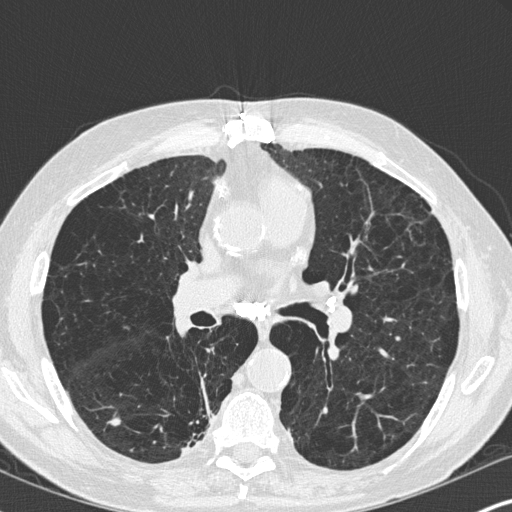
Axial slice 180 of 347 of a chest CT (slice 1 is the lowest), reconstructed with the B45f kernel at 120 kVp; 1.00 mm slice thickness and 320 mm image width.
Pulmonary nodule, outlined by all four readers. Box on this slice left=107, top=416, right=121, bottom=427, the union of the readers' outlines on this slice; longest diameter on this slice 8.7 mm on average over the four outlines (8.2–9.1 mm). The readers' prevailing ratings and who disagreed, for the whole nodule: texture 5/5 (solid) from all four readers; margin 5/5 (circumscribed), all four readers agreeing; sphericity split among the readers: 3/5 (ovoid) (two), 4/5 (two); calcification absent from all four readers; internal structure soft tissue from all four readers; subtlety split among the readers: 4/5 (two), 5/5 (two); malignancy likelihood 3/5, all four readers agreeing. Scale key (1–5): texture non-solid→solid, margin indistinct→circumscribed, sphericity linear→round, subtlety extremely subtle→obvious, malignancy likelihood highly unlikely→highly suspicious of cancer. Box edges are in pixels from the top-left corner of the image.